Axial chest CT slice 75 of 241 (counted from the lowest slice); tube voltage 120 kVp, convolution kernel STANDARD; slices 1.25 mm thick, image width 312 mm.
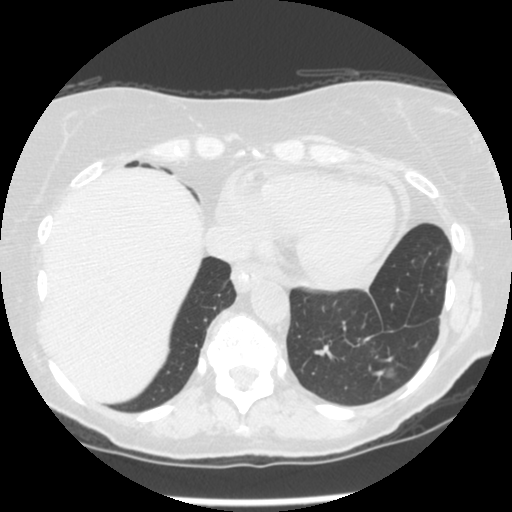
Pulmonary nodule outlined by all four readers; box left=384, top=367, right=396, bottom=380 (the union of the readers' outlines on this slice); median longest diameter on this slice 7.1 mm (readers' outlines 6.8–8.8 mm). Ratings, median across the readers with their spread, for the whole nodule: median texture 1.5/5 (readers ranged 1/5 (non-solid) to 3/5 (part-solid)); median margin 2.5/5 (readers ranged 2/5 to 4/5); sphericity 4/5 at the median of four readers, spread 3/5 (ovoid) to 5/5 (round); calcification absent from all four readers; internal structure soft tissue, all four readers agreeing; median subtlety 2.5/5 (readers ranged 1–4); malignancy likelihood 3/5 at the median of four readers, spread 2–4. Scale key (1–5): texture non-solid→solid, margin indistinct→circumscribed, sphericity linear→round, subtlety extremely subtle→obvious, malignancy likelihood highly unlikely→highly suspicious of cancer. Box edges are in pixels from the top-left corner of the image.